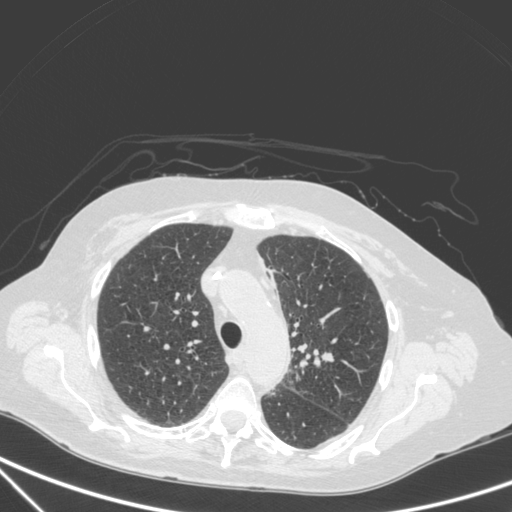
One axial slice (240 of 350, counting up from the lowest) of a chest CT acquired at 120 kVp with the C kernel; the image is 371 mm wide and the slice is 1.50 mm thick.
Pulmonary nodule, outlined by all four readers. Box on this slice left=322, top=352, right=336, bottom=362, the union of the readers' outlines on this slice; the four outlines give a longest diameter on this slice between 8.8 and 11.3 mm. The readers' ratings, as ranges where they differ, for the whole nodule: texture 5/5 (solid) from all four readers; margin 4/5, all four readers agreeing; sphericity from 3/5 (ovoid) to 4/5 across the four readers; calcification absent from all four readers; internal structure soft tissue, all four readers agreeing; subtlety from 4/5 to 5/5 across the four readers; malignancy likelihood from 2/5 to 5/5 across the four readers. Scale key (1–5): texture non-solid→solid, margin indistinct→circumscribed, sphericity linear→round, subtlety extremely subtle→obvious, malignancy likelihood highly unlikely→highly suspicious of cancer. Box edges are in pixels from the top-left corner of the image.